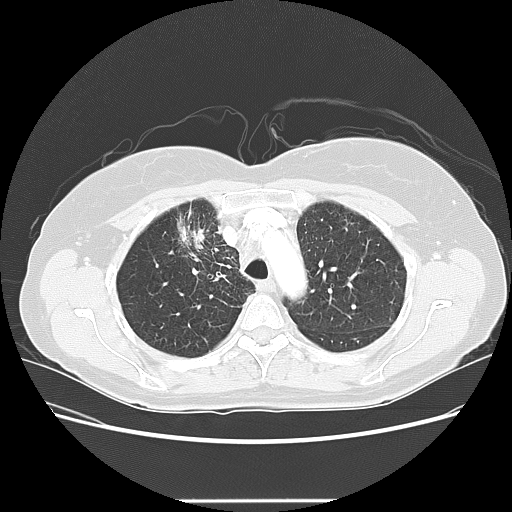
Axial slice 105 of 130 of a chest CT (slice 1 is the lowest), reconstructed with the LUNG kernel at 120 kVp; 2.50 mm slice thickness and 360 mm image width.
Pulmonary nodule at left=176, top=216, right=205, bottom=250 (box = the union of the readers' outlines on this slice), outlined by three of the four readers; median longest diameter on this slice 24.4 mm (readers' outlines 24.2–27.9 mm). Median ratings and the readers' spread, for the whole nodule: median texture 5/5 (solid) (readers ranged 4/5 to 5/5 (solid)); margin 4/5 at the median of three readers, spread 3/5 to 5/5 (circumscribed); sphericity 4/5 at the median of three readers, spread 3/5 (ovoid) to 5/5 (round); calcification absent, all three readers agreeing; internal structure soft tissue, all three readers agreeing; subtlety 5/5 from all three readers; median malignancy likelihood 5/5 (readers ranged 4–5). Scale key (1–5): texture non-solid→solid, margin indistinct→circumscribed, sphericity linear→round, subtlety extremely subtle→obvious, malignancy likelihood highly unlikely→highly suspicious of cancer. Box edges are in pixels from the top-left corner of the image.